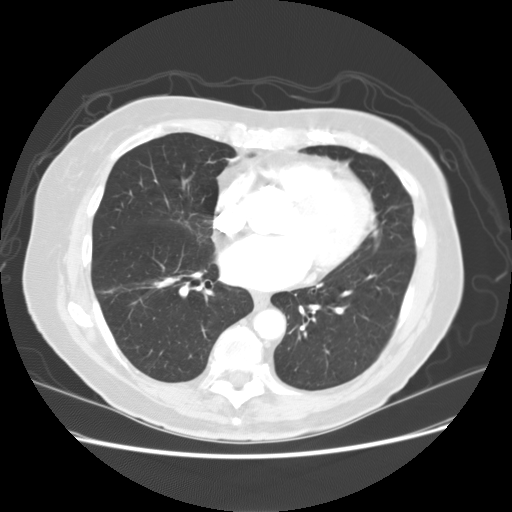
One axial slice (68 of 133, counting up from the lowest) of a chest CT acquired at 120 kVp with the STANDARD kernel; the image is 360 mm wide and the slice is 2.50 mm thick.
No nodule 3 mm or larger was outlined here by any reader.